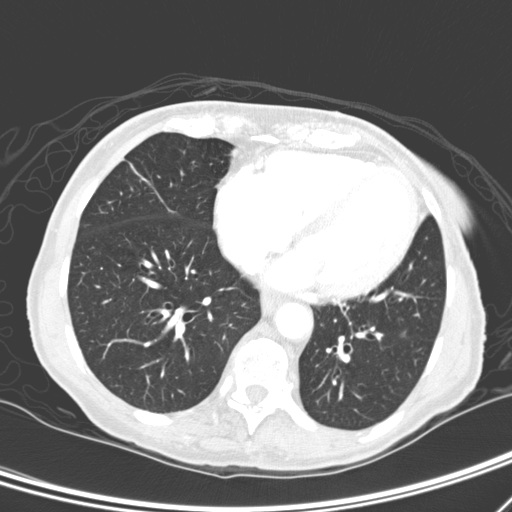
Axial slice 108 of 276 of a chest CT (slice 1 is the lowest), reconstructed with the D kernel at 120 kVp; 2.00 mm slice thickness and 316 mm image width.
Pulmonary nodule at left=400, top=329, right=407, bottom=339 (box = the union of the readers' outlines on this slice), outlined by all four readers, two of them on this slice; longest diameter on this slice 5.3–6.3 mm across the two outlines. Ratings across the readers, for the whole nodule: texture from 1/5 (non-solid) to 5/5 (solid) across the four readers; margin from 1/5 (indistinct) to 5/5 (circumscribed) across the four readers; sphericity from 2/5 to 4/5 across the four readers; calcification absent from all four readers; internal structure soft tissue, all four readers agreeing; subtlety rated between 2 and 4 out of 5 by the four readers; malignancy likelihood rated between 2 and 4 out of 5 by the four readers. Scale key (1–5): texture non-solid→solid, margin indistinct→circumscribed, sphericity linear→round, subtlety extremely subtle→obvious, malignancy likelihood highly unlikely→highly suspicious of cancer. Box edges are in pixels from the top-left corner of the image.